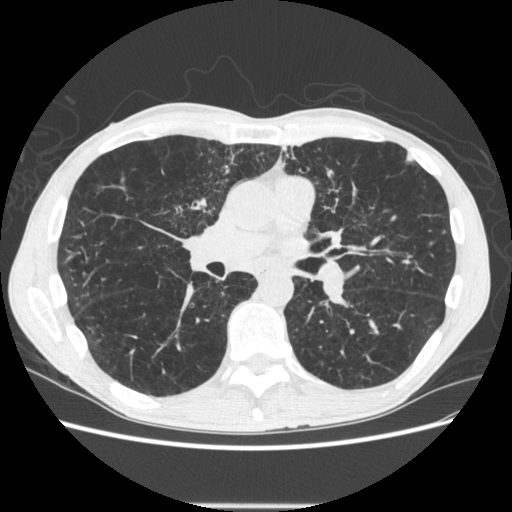
Axial chest CT slice 332 of 605 (counted from the lowest slice); tube voltage 120 kVp, convolution kernel STANDARD; slices 1.25 mm thick, image width 360 mm.
Pulmonary nodule at left=406, top=152, right=414, bottom=162 (box = the union of the readers' outlines on this slice), outlined by all four readers; median longest diameter on this slice 7.4 mm (readers' outlines 6.6–8.2 mm). Median ratings and the readers' spread, for the whole nodule: texture 5/5 (solid) from all four readers; median margin 5/5 (circumscribed) (readers ranged 4/5 to 5/5 (circumscribed)); sphericity 3.5/5 at the median of four readers, spread 3/5 (ovoid) to 5/5 (round); calcification absent, all four readers agreeing; internal structure soft tissue, all four readers agreeing; subtlety 4/5 from all four readers; malignancy likelihood 2/5 at the median of four readers, spread 1–3. Scale key (1–5): texture non-solid→solid, margin indistinct→circumscribed, sphericity linear→round, subtlety extremely subtle→obvious, malignancy likelihood highly unlikely→highly suspicious of cancer. Box edges are in pixels from the top-left corner of the image.